Chest CT, axial plane, 120 kVp, kernel LUNG. Slice 74/127 from the bottom of the scan; thickness 2.50 mm; image width 330 mm.
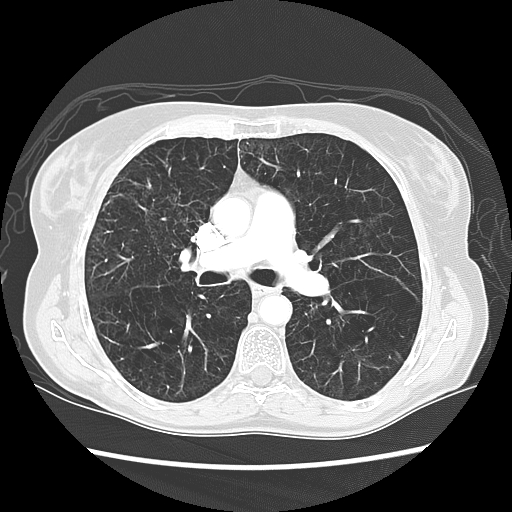
No nodule 3 mm or larger was outlined here by any reader.